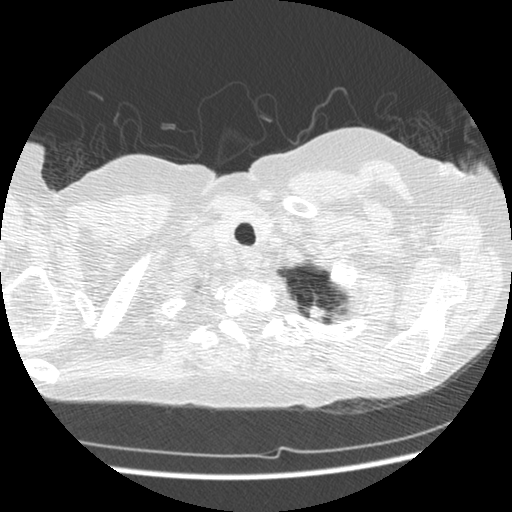
This is axial slice 449 of 477 (slice 1 is the lowest) of a chest CT; the image is 320 mm wide and the slice is 1.25 mm thick. Pulmonary nodule outlined by one of the four readers; box left=303, top=293, right=326, bottom=322 (that reader's outline on this slice); longest diameter on this slice 19.2 mm. Ratings by that reader, for the whole nodule: texture 5/5 (solid); margin 5/5 (circumscribed); sphericity 5/5 (round); calcification solid calcification; internal structure soft tissue; subtlety 5/5; malignancy likelihood 1/5. Scale key (1–5): texture non-solid→solid, margin indistinct→circumscribed, sphericity linear→round, subtlety extremely subtle→obvious, malignancy likelihood highly unlikely→highly suspicious of cancer. Box edges are in pixels from the top-left corner of the image.
Acquired at 120 kVp and reconstructed with the STANDARD kernel.